Chest CT, axial plane, 130 kVp, kernel B31s. Slice 58/108 from the bottom of the scan; thickness 3.00 mm; image width 322 mm.
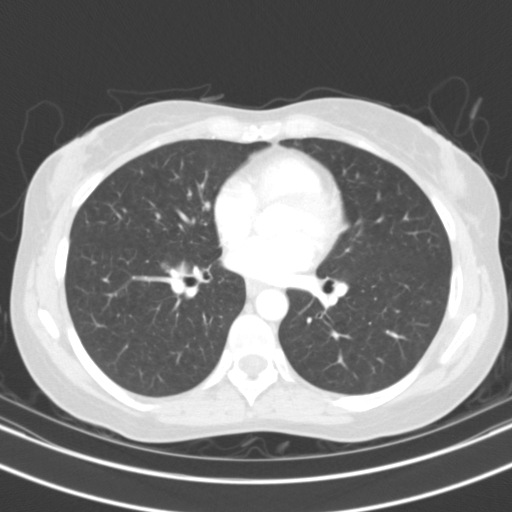
Pulmonary nodule, outlined by all four readers, two of them on this slice. Box on this slice left=160, top=262, right=169, bottom=270, the union of the readers' outlines on this slice; longest diameter on this slice 5.6 mm on average over the two outlines (4.9–6.2 mm). The readers' prevailing ratings and who disagreed, for the whole nodule: texture 5/5 (solid) from all four readers; margin 5/5 (circumscribed) by three of four readers; the rest gave 4/5 (one); sphericity 3/5 (ovoid) by two of four readers; the rest gave 4/5 (one), 5/5 (round) (one); calcification solid calcification, all four readers agreeing; internal structure soft tissue from all four readers; subtlety 4/5 by three of four readers; the rest gave 5/5 (one); malignancy likelihood 1/5 from all four readers. Scale key (1–5): texture non-solid→solid, margin indistinct→circumscribed, sphericity linear→round, subtlety extremely subtle→obvious, malignancy likelihood highly unlikely→highly suspicious of cancer. Box edges are in pixels from the top-left corner of the image.